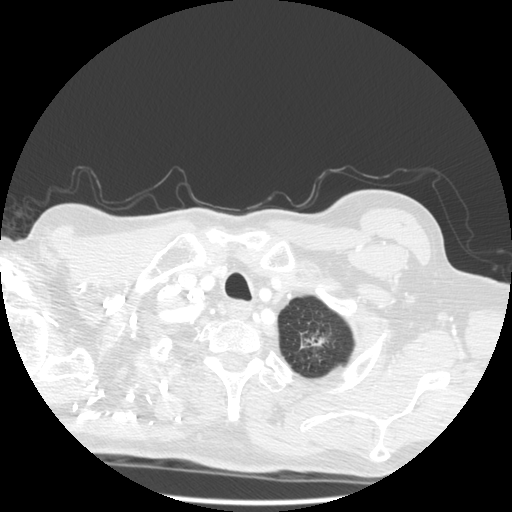
One axial slice (479 of 501, counting up from the lowest) of a chest CT acquired at 140 kVp with the STANDARD kernel; the image is 360 mm wide and the slice is 1.25 mm thick.
Pulmonary nodule outlined by three of the four readers, two of them on this slice; box left=301, top=338, right=324, bottom=347 (the union of the readers' outlines on this slice); longest diameter on this slice 12.9 mm on average over the two outlines (11.3–14.5 mm). The readers' prevailing ratings and who disagreed, for the whole nodule: texture 5/5 (solid) by two of three readers; the rest gave 4/5 (one); margin split among the readers: 1/5 (indistinct) (one), 3/5 (one), 5/5 (circumscribed) (one); sphericity split among the readers: 2/5 (one), 3/5 (ovoid) (one), 5/5 (round) (one); calcification absent from all three readers; internal structure soft tissue from all three readers; subtlety 5/5, all three readers agreeing; most readers (two of three) put malignancy likelihood at 5/5, others 4/5 (one). Scale key (1–5): texture non-solid→solid, margin indistinct→circumscribed, sphericity linear→round, subtlety extremely subtle→obvious, malignancy likelihood highly unlikely→highly suspicious of cancer. Box edges are in pixels from the top-left corner of the image.